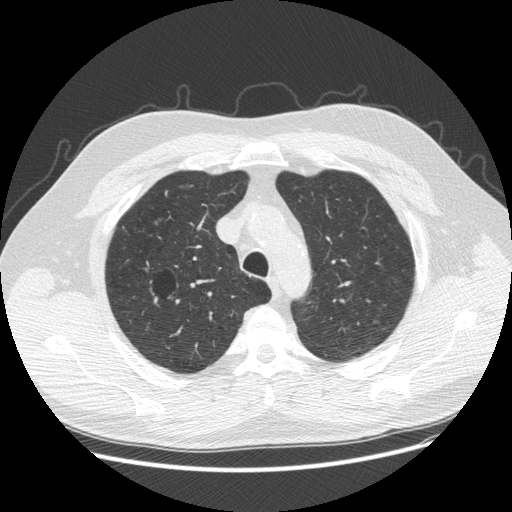
One axial slice (378 of 481, counting up from the lowest) of a chest CT acquired at 120 kVp with the STANDARD kernel; the image is 380 mm wide and the slice is 1.25 mm thick.
Pulmonary nodule at left=164, top=190, right=169, bottom=197 (box = the union of the readers' outlines on this slice), outlined by two of the four readers; longest diameter on this slice 5.7 mm on average over the two outlines (5.7 mm). Ratings, by the readers' most common answer with dissent counted, for the whole nodule: texture split among the readers: 3/5 (part-solid) (one), 4/5 (one); margin split among the readers: 2/5 (one), 4/5 (one); sphericity split among the readers: 2/5 (one), 3/5 (ovoid) (one); calcification absent from both readers; internal structure soft tissue, both readers agreeing; subtlety split among the readers: 1/5 (one), 3/5 (one); malignancy likelihood split among the readers: 2/5 (one), 4/5 (one). Scale key (1–5): texture non-solid→solid, margin indistinct→circumscribed, sphericity linear→round, subtlety extremely subtle→obvious, malignancy likelihood highly unlikely→highly suspicious of cancer. Box edges are in pixels from the top-left corner of the image.